Axial chest CT slice 125 of 347 (counted from the lowest slice); tube voltage 120 kVp, convolution kernel B45f; slices 1.00 mm thick, image width 320 mm.
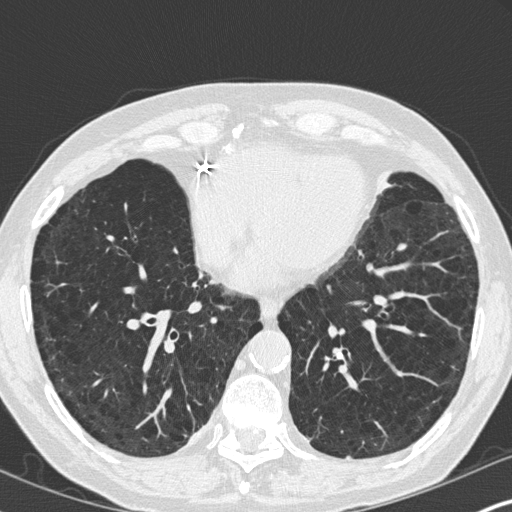
Pulmonary nodule at left=345, top=456, right=353, bottom=460 (box = the union of the readers' outlines on this slice), outlined by two of the four readers; longest diameter on this slice 4.8 mm on average over the two outlines (4.8 mm). The readers' prevailing ratings and who disagreed, for the whole nodule: texture 5/5 (solid) from both readers; margin split among the readers: 4/5 (one), 5/5 (circumscribed) (one); sphericity 3/5 (ovoid), both readers agreeing; calcification absent from both readers; internal structure soft tissue from both readers; subtlety split among the readers: 3/5 (one), 5/5 (one); malignancy likelihood 2/5 from both readers. Scale key (1–5): texture non-solid→solid, margin indistinct→circumscribed, sphericity linear→round, subtlety extremely subtle→obvious, malignancy likelihood highly unlikely→highly suspicious of cancer. Box edges are in pixels from the top-left corner of the image.